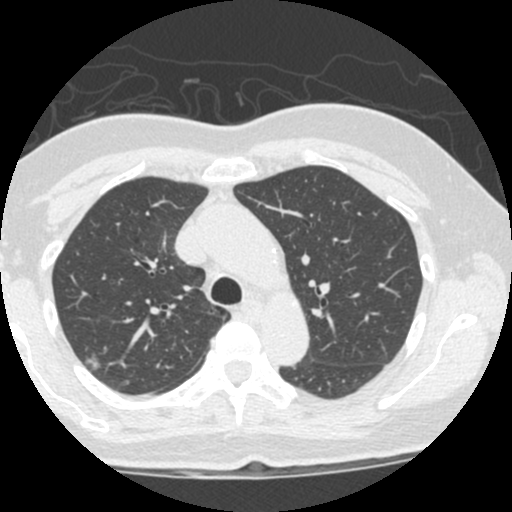
One axial slice (371 of 490, counting up from the lowest) of a chest CT acquired at 120 kVp with the STANDARD kernel; the image is 280 mm wide and the slice is 1.25 mm thick.
Pulmonary nodule, outlined by three of the four readers. Box on this slice left=84, top=352, right=102, bottom=371, the union of the readers' outlines on this slice; median longest diameter on this slice 10.3 mm (readers' outlines 8.9–11.4 mm). Median ratings and the readers' spread, for the whole nodule: median texture 1/5 (non-solid) (readers ranged 1/5 (non-solid) to 5/5 (solid)); margin 2/5 at the median of three readers, spread 2/5 to 4/5; median sphericity 4/5 (readers ranged 3/5 (ovoid) to 5/5 (round)); calcification absent from all three readers; internal structure soft tissue, all three readers agreeing; median subtlety 5/5 (readers ranged 1–5); median malignancy likelihood 3/5 (readers ranged 2–5). Scale key (1–5): texture non-solid→solid, margin indistinct→circumscribed, sphericity linear→round, subtlety extremely subtle→obvious, malignancy likelihood highly unlikely→highly suspicious of cancer. Box edges are in pixels from the top-left corner of the image.